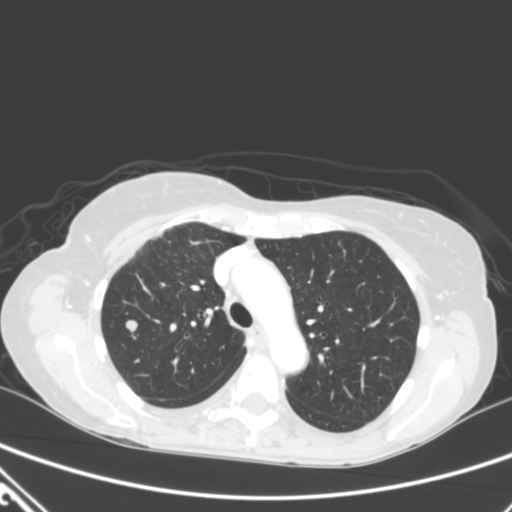
Slice 235/320 of a chest CT, counting up from the lowest; image width 339 mm, slice thickness 2.00 mm. Pulmonary nodule, outlined by all four readers. Box on this slice left=124, top=318, right=138, bottom=333, the union of the readers' outlines on this slice; median longest diameter on this slice 8.9 mm (readers' outlines 7.7–10.1 mm). Median ratings and the readers' spread, for the whole nodule: texture 5/5 (solid) from all four readers; margin 5/5 (circumscribed) at the median of four readers, spread 4/5 to 5/5 (circumscribed); median sphericity 4.5/5 (readers ranged 4/5 to 5/5 (round)); calcification absent, all four readers agreeing; internal structure soft tissue from all four readers; subtlety 5/5, all four readers agreeing; malignancy likelihood 4.5/5 at the median of four readers, spread 2–5. Scale key (1–5): texture non-solid→solid, margin indistinct→circumscribed, sphericity linear→round, subtlety extremely subtle→obvious, malignancy likelihood highly unlikely→highly suspicious of cancer. Box edges are in pixels from the top-left corner of the image.
Acquired at 120 kVp and reconstructed with the B kernel.